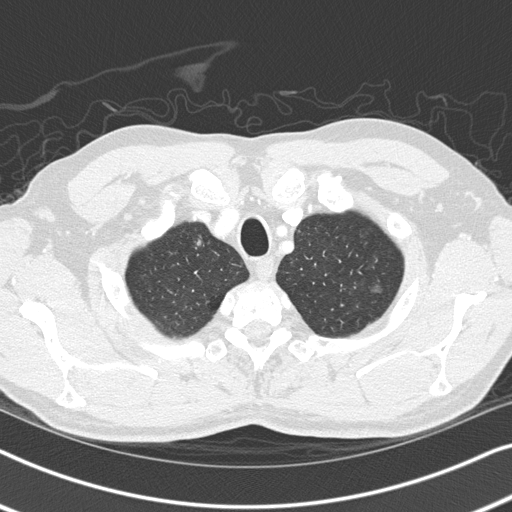
Axial slice 288 of 326 of a chest CT (slice 1 is the lowest), reconstructed with the B45f kernel at 120 kVp; 1.00 mm slice thickness and 330 mm image width.
Two pulmonary nodules are outlined on this slice; from the image's left to its right: (1) Pulmonary nodule, outlined by three of the four readers. Box on this slice left=196, top=239, right=202, bottom=246, the union of the readers' outlines on this slice; the three outlines give a longest diameter on this slice between 4.7 and 4.9 mm. Ratings across the readers, for the whole nodule: texture from 3/5 (part-solid) to 5/5 (solid) across the three readers; margin from 1/5 (indistinct) to 5/5 (circumscribed) across the three readers; sphericity from 4/5 to 5/5 (round) across the three readers; calcification absent from all three readers; internal structure soft tissue, all three readers agreeing; subtlety 3/5 from all three readers; malignancy likelihood from 2/5 to 3/5 across the three readers. (2) Pulmonary nodule at left=368, top=283, right=383, bottom=294 (box = the union of the readers' outlines on this slice), outlined by all four readers; longest diameter on this slice 8.7 mm on average over the four outlines (7.5–9.5 mm). The readers' prevailing ratings and who disagreed, for the whole nodule: texture 1/5 (non-solid) by three of four readers; the rest gave 4/5 (one); margin 2/5 by two of four readers; the rest gave 1/5 (indistinct) (one), 5/5 (circumscribed) (one); most readers (three of four) put sphericity at 4/5, others 5/5 (round) (one); calcification absent, all four readers agreeing; internal structure soft tissue from all four readers; subtlety 1/5 by two of four readers; the rest gave 2/5 (one), 4/5 (one); malignancy likelihood split among the readers: 2/5 (two), 3/5 (two). Scale key (1–5): texture non-solid→solid, margin indistinct→circumscribed, sphericity linear→round, subtlety extremely subtle→obvious, malignancy likelihood highly unlikely→highly suspicious of cancer. Box edges are in pixels from the top-left corner of the image.